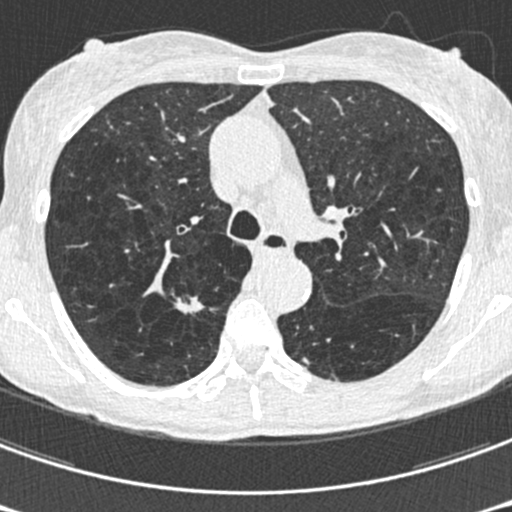
This is axial slice 420 of 633 (slice 1 is the lowest) of a chest CT; the image is 277 mm wide and the slice is 0.60 mm thick. Two pulmonary nodules on this slice, listed from the image's left to its right. (1) Pulmonary nodule, outlined by all four readers. Box on this slice left=174, top=295, right=206, bottom=315, the union of the readers' outlines on this slice; the four outlines give a longest diameter on this slice between 16.3 and 17.0 mm. Ratings across the readers, for the whole nodule: texture 5/5 (solid) from all four readers; margin from 1/5 (indistinct) to 3/5 across the four readers; sphericity from 2/5 to 4/5 across the four readers; calcification absent, all four readers agreeing; internal structure soft tissue from all four readers; subtlety rated between 4 and 5 out of 5 by the four readers; malignancy likelihood from 4/5 to 5/5 across the four readers. (2) Pulmonary nodule outlined by one of the four readers; box left=302, top=357, right=310, bottom=366 (that reader's outline on this slice); longest diameter on this slice 5.9 mm. That reader's ratings, for the whole nodule: texture 5/5 (solid); margin 1/5 (indistinct); sphericity 2/5; calcification absent; internal structure soft tissue; subtlety 4/5; malignancy likelihood 3/5. Scale key (1–5): texture non-solid→solid, margin indistinct→circumscribed, sphericity linear→round, subtlety extremely subtle→obvious, malignancy likelihood highly unlikely→highly suspicious of cancer. Box edges are in pixels from the top-left corner of the image.
Scan settings: 120 kVp, B30f reconstruction kernel.